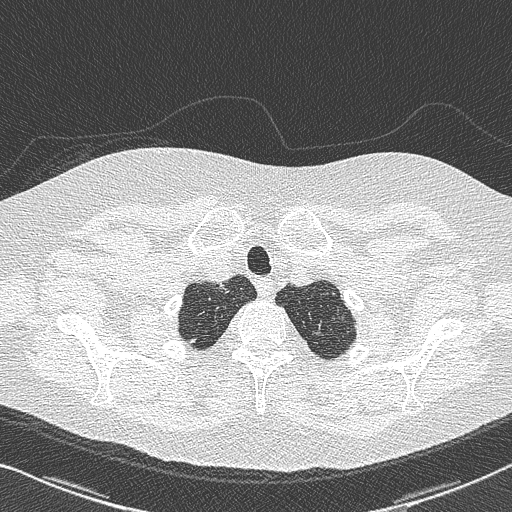
Chest CT, axial plane, 120 kVp, kernel B50f. Slice 661/733 from the bottom of the scan; thickness 0.60 mm; image width 326 mm.
Pulmonary nodule at left=312, top=330, right=324, bottom=336 (box = the one reader's outline on this slice), outlined by three of the four readers, one of them on this slice; longest diameter on this slice 8.3 mm. Median ratings and the readers' spread, for the whole nodule: median texture 4/5 (readers ranged 3/5 (part-solid) to 5/5 (solid)); margin 3/5 at the median of three readers, spread 2/5 to 4/5; sphericity 3/5 (ovoid) at the median of three readers, spread 2/5 to 5/5 (round); calcification absent from all three readers; internal structure soft tissue, all three readers agreeing; median subtlety 4/5 (readers ranged 4–5); malignancy likelihood 4/5 at the median of three readers, spread 3–4. Scale key (1–5): texture non-solid→solid, margin indistinct→circumscribed, sphericity linear→round, subtlety extremely subtle→obvious, malignancy likelihood highly unlikely→highly suspicious of cancer. Box edges are in pixels from the top-left corner of the image.